One axial slice (75 of 133, counting up from the lowest) of a chest CT acquired at 120 kVp with the STANDARD kernel; the image is 400 mm wide and the slice is 2.50 mm thick.
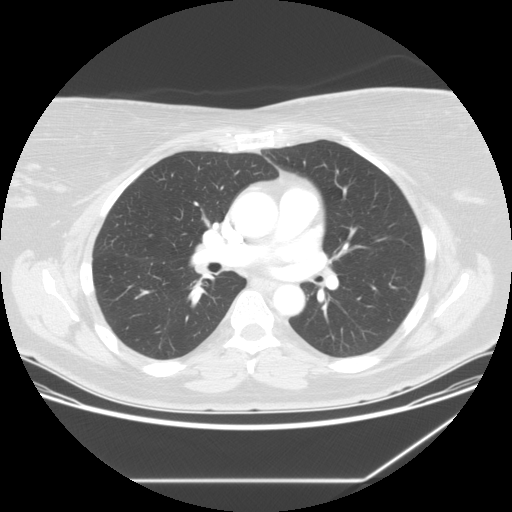
Pulmonary nodule at left=139, top=287, right=143, bottom=292 (box = the one reader's outline on this slice), outlined by all four readers, one of them on this slice; longest diameter on this slice 4.6 mm. Ratings, median across the readers with their spread, for the whole nodule: texture 5/5 (solid), all four readers agreeing; median margin 4/5 (readers ranged 4/5 to 5/5 (circumscribed)); sphericity 3/5 (ovoid) at the median of four readers, spread 3/5 (ovoid) to 5/5 (round); calcification absent, all four readers agreeing; internal structure soft tissue from all four readers; subtlety 5/5 at the median of four readers, spread 4–5; malignancy likelihood 4.5/5 at the median of four readers, spread 3–5. Scale key (1–5): texture non-solid→solid, margin indistinct→circumscribed, sphericity linear→round, subtlety extremely subtle→obvious, malignancy likelihood highly unlikely→highly suspicious of cancer. Box edges are in pixels from the top-left corner of the image.